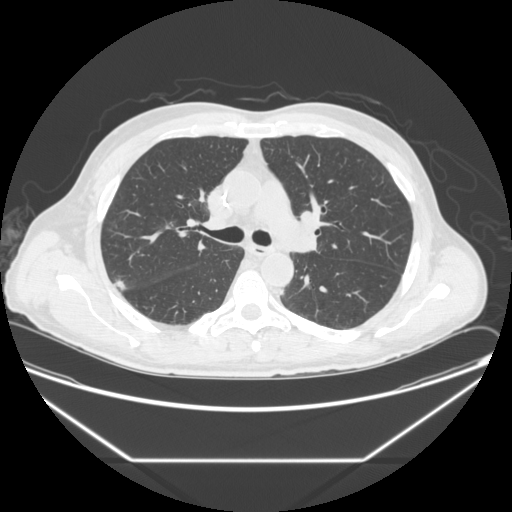
Axial slice 143 of 251 of a chest CT (slice 1 is the lowest), reconstructed with the STANDARD kernel at 120 kVp; 1.25 mm slice thickness and 414 mm image width.
Two pulmonary nodules on this slice, listed from the image's left to its right. (1) Pulmonary nodule at left=114, top=279, right=127, bottom=292 (box = the union of the readers' outlines on this slice), outlined by all four readers; median longest diameter on this slice 10.1 mm (readers' outlines 9.2–12.1 mm). Ratings, median across the readers with their spread, for the whole nodule: texture 5/5 (solid), all four readers agreeing; median margin 3/5 (readers ranged 2/5 to 5/5 (circumscribed)); sphericity 3/5 (ovoid) at the median of four readers, spread 3/5 (ovoid) to 4/5; calcification absent from all four readers; internal structure soft tissue from all four readers; subtlety 4/5 at the median of four readers, spread 3–4; median malignancy likelihood 3/5 (readers ranged 2–3). (2) Pulmonary nodule, outlined by three of the four readers. Box on this slice left=281, top=289, right=285, bottom=297, the union of the readers' outlines on this slice; longest diameter on this slice 3.6–5.4 mm across the three outlines. Ratings across the readers, for the whole nodule: texture 5/5 (solid) from all three readers; margin from 4/5 to 5/5 (circumscribed) across the three readers; sphericity from 3/5 (ovoid) to 5/5 (round) across the three readers; calcification absent from all three readers; internal structure soft tissue from all three readers; subtlety rated between 1 and 5 out of 5 by the three readers; malignancy likelihood rated between 2 and 3 out of 5 by the three readers. Scale key (1–5): texture non-solid→solid, margin indistinct→circumscribed, sphericity linear→round, subtlety extremely subtle→obvious, malignancy likelihood highly unlikely→highly suspicious of cancer. Box edges are in pixels from the top-left corner of the image.